Axial chest CT slice 150 of 229 (counted from the lowest slice); tube voltage 120 kVp, convolution kernel BONE; slices 1.25 mm thick, image width 335 mm.
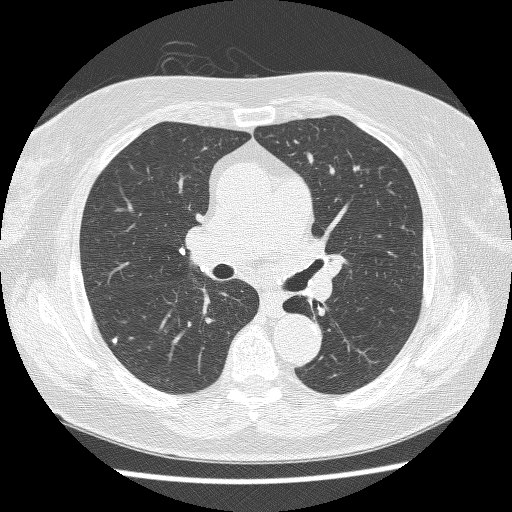
Two pulmonary nodules are outlined on this slice; from the image's left to its right: (1) Pulmonary nodule outlined by all four readers; box left=112, top=337, right=118, bottom=344 (the union of the readers' outlines on this slice); longest diameter on this slice 4.6 mm on average over the four outlines (4.2–4.8 mm). Ratings, by the readers' most common answer with dissent counted, for the whole nodule: texture 5/5 (solid), all four readers agreeing; margin 5/5 (circumscribed), all four readers agreeing; sphericity split among the readers: 4/5 (two), 5/5 (round) (two); calcification solid calcification from all four readers; internal structure soft tissue, all four readers agreeing; subtlety 5/5 by two of four readers; the rest gave 3/5 (one), 4/5 (one); malignancy likelihood 1/5, all four readers agreeing. (2) Pulmonary nodule at left=177, top=246, right=187, bottom=257 (box = the union of the readers' outlines on this slice), outlined by all four readers; longest diameter on this slice 5.8 mm on average over the four outlines (5.0–7.5 mm). The readers' prevailing ratings and who disagreed, for the whole nodule: texture 5/5 (solid) from all four readers; margin 5/5 (circumscribed) from all four readers; sphericity 3/5 (ovoid) by two of four readers; the rest gave 4/5 (one), 5/5 (round) (one); calcification solid calcification from all four readers; internal structure soft tissue, all four readers agreeing; subtlety 4/5 by two of four readers; the rest gave 3/5 (one), 5/5 (one); malignancy likelihood 1/5 from all four readers. Scale key (1–5): texture non-solid→solid, margin indistinct→circumscribed, sphericity linear→round, subtlety extremely subtle→obvious, malignancy likelihood highly unlikely→highly suspicious of cancer. Box edges are in pixels from the top-left corner of the image.